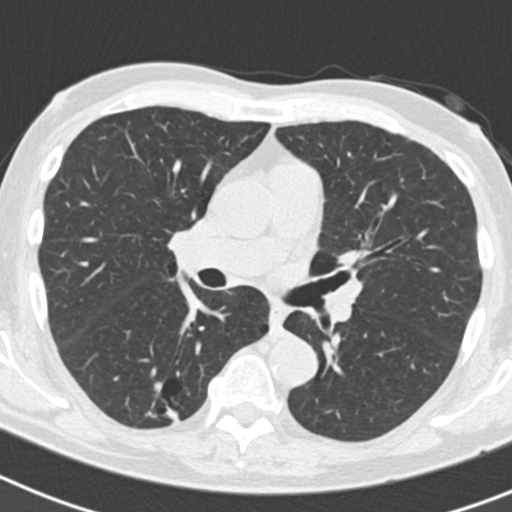
Axial chest CT slice 110 of 186 (counted from the lowest slice); tube voltage 120 kVp, convolution kernel B30f; slices 2.00 mm thick, image width 300 mm.
Two pulmonary nodules on this slice, listed from the image's left to its right. (1) Pulmonary nodule, outlined by all four readers. Box on this slice left=153, top=382, right=163, bottom=393, the union of the readers' outlines on this slice; longest diameter on this slice 6.7 mm on average over the four outlines (5.9–8.0 mm). Ratings, by the readers' most common answer with dissent counted, for the whole nodule: most readers (three of four) put texture at 5/5 (solid), others 4/5 (one); margin 4/5 by two of four readers; the rest gave 3/5 (one), 5/5 (circumscribed) (one); sphericity 4/5, all four readers agreeing; calcification absent from all four readers; internal structure soft tissue, all four readers agreeing; subtlety split among the readers: 2/5 (one), 3/5 (one), 4/5 (one), 5/5 (one); malignancy likelihood 3/5 by two of four readers; the rest gave 2/5 (one), 5/5 (one). (2) Pulmonary nodule, outlined by three of the four readers, two of them on this slice. Box on this slice left=168, top=409, right=178, bottom=421, the union of the readers' outlines on this slice; longest diameter on this slice 8.8 mm on average over the two outlines (8.8 mm). The readers' prevailing ratings and who disagreed, for the whole nodule: most readers (two of three) put texture at 4/5, others 5/5 (solid) (one); most readers (two of three) put margin at 3/5, others 4/5 (one); sphericity split among the readers: 2/5 (one), 3/5 (ovoid) (one), 4/5 (one); calcification absent, all three readers agreeing; internal structure soft tissue, all three readers agreeing; most readers (two of three) put subtlety at 5/5, others 4/5 (one); most readers (two of three) put malignancy likelihood at 5/5, others 3/5 (one). Scale key (1–5): texture non-solid→solid, margin indistinct→circumscribed, sphericity linear→round, subtlety extremely subtle→obvious, malignancy likelihood highly unlikely→highly suspicious of cancer. Box edges are in pixels from the top-left corner of the image.